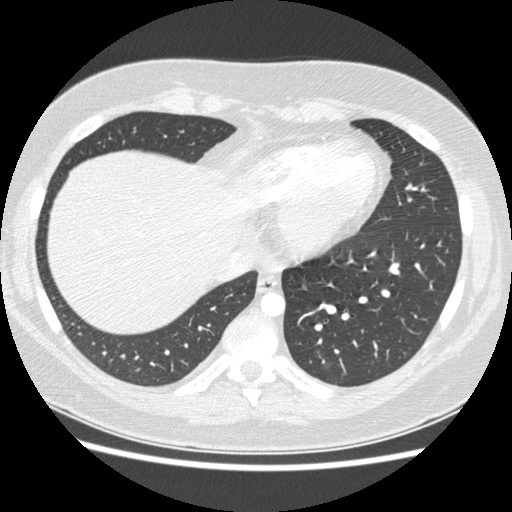
This is axial slice 78 of 238 (slice 1 is the lowest) of a chest CT; the image is 360 mm wide and the slice is 1.25 mm thick. Pulmonary nodule at left=323, top=362, right=332, bottom=369 (box = the one reader's outline on this slice), outlined by three of the four readers, one of them on this slice; longest diameter on this slice 6.9 mm. Median ratings and the readers' spread, for the whole nodule: texture 1/5 (non-solid) from all three readers; median margin 3/5 (readers ranged 3/5 to 4/5); sphericity 4/5 at the median of three readers, spread 3/5 (ovoid) to 4/5; calcification absent from all three readers; internal structure soft tissue, all three readers agreeing; subtlety 3/5 at the median of three readers, spread 1–3; median malignancy likelihood 3/5 (readers ranged 2–4). Scale key (1–5): texture non-solid→solid, margin indistinct→circumscribed, sphericity linear→round, subtlety extremely subtle→obvious, malignancy likelihood highly unlikely→highly suspicious of cancer. Box edges are in pixels from the top-left corner of the image.
Acquired at 120 kVp and reconstructed with the STANDARD kernel.